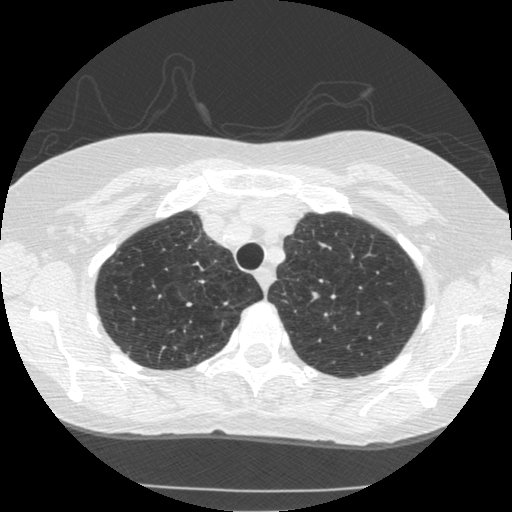
One axial slice (412 of 519, counting up from the lowest) of a chest CT acquired at 120 kVp with the STANDARD kernel; the image is 330 mm wide and the slice is 1.25 mm thick.
Pulmonary nodule, outlined by one of the four readers. Box on this slice left=126, top=351, right=131, bottom=355, that reader's outline on this slice; longest diameter on this slice 3.8 mm. Ratings by that reader, for the whole nodule: texture 5/5 (solid); margin 5/5 (circumscribed); sphericity 4/5; calcification absent; internal structure soft tissue; subtlety 5/5; malignancy likelihood 3/5. Scale key (1–5): texture non-solid→solid, margin indistinct→circumscribed, sphericity linear→round, subtlety extremely subtle→obvious, malignancy likelihood highly unlikely→highly suspicious of cancer. Box edges are in pixels from the top-left corner of the image.